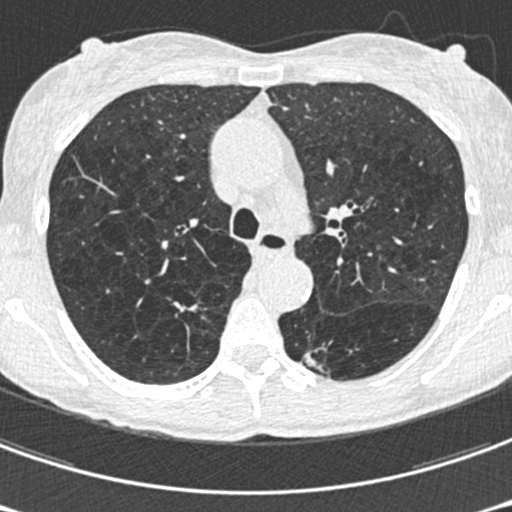
One axial slice (426 of 633, counting up from the lowest) of a chest CT acquired at 120 kVp with the B30f kernel; the image is 277 mm wide and the slice is 0.60 mm thick.
Two pulmonary nodules on this slice, listed from the image's left to its right. (1) Pulmonary nodule, outlined by all four readers, one of them on this slice. Box on this slice left=173, top=302, right=198, bottom=312, the one reader's outline on this slice; longest diameter on this slice 13.9 mm. The readers' prevailing ratings and who disagreed, for the whole nodule: texture 5/5 (solid) from all four readers; margin 2/5 by two of four readers; the rest gave 1/5 (indistinct) (one), 3/5 (one); sphericity 3/5 (ovoid) by two of four readers; the rest gave 2/5 (one), 4/5 (one); calcification absent, all four readers agreeing; internal structure soft tissue from all four readers; most readers (three of four) put subtlety at 5/5, others 4/5 (one); malignancy likelihood 5/5 by three of four readers; the rest gave 4/5 (one). (2) Pulmonary nodule, outlined by one of the four readers. Box on this slice left=302, top=350, right=332, bottom=377, that reader's outline on this slice; longest diameter on this slice 18.8 mm. That reader's ratings, for the whole nodule: texture 5/5 (solid); margin 1/5 (indistinct); sphericity 2/5; calcification absent; internal structure soft tissue; subtlety 4/5; malignancy likelihood 3/5. Scale key (1–5): texture non-solid→solid, margin indistinct→circumscribed, sphericity linear→round, subtlety extremely subtle→obvious, malignancy likelihood highly unlikely→highly suspicious of cancer. Box edges are in pixels from the top-left corner of the image.